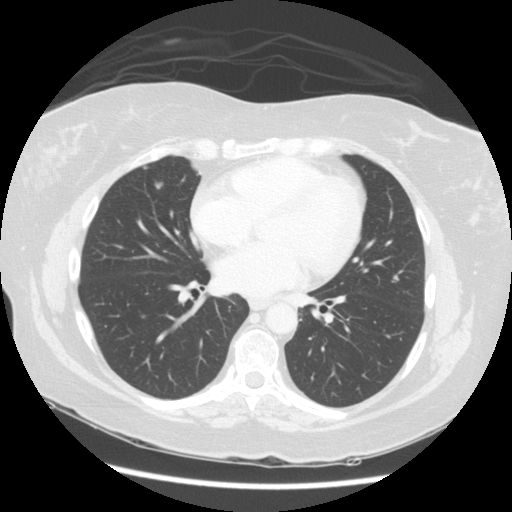
Axial slice 61 of 123 of a chest CT (slice 1 is the lowest), reconstructed with the STANDARD kernel at 140 kVp; 2.50 mm slice thickness and 360 mm image width.
Pulmonary nodule, outlined by one of the four readers. Box on this slice left=154, top=181, right=163, bottom=189, that reader's outline on this slice; longest diameter on this slice 7.2 mm. That reader's ratings, for the whole nodule: texture 2/5; margin 2/5; sphericity 4/5; calcification absent; internal structure soft tissue; subtlety 2/5; malignancy likelihood 2/5. Scale key (1–5): texture non-solid→solid, margin indistinct→circumscribed, sphericity linear→round, subtlety extremely subtle→obvious, malignancy likelihood highly unlikely→highly suspicious of cancer. Box edges are in pixels from the top-left corner of the image.